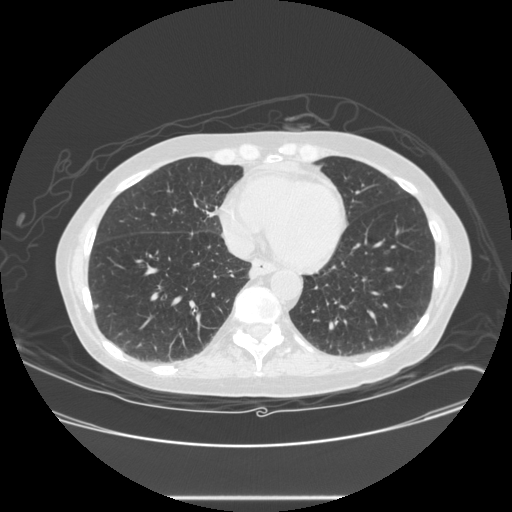
Chest CT, axial plane, 120 kVp, kernel STANDARD. Slice 91/257 from the bottom of the scan; thickness 1.25 mm; image width 403 mm.
Pulmonary nodule, outlined by two of the four readers. Box on this slice left=93, top=303, right=99, bottom=309, the union of the readers' outlines on this slice; median longest diameter on this slice 5.1 mm (readers' outlines 4.6–5.7 mm). Median ratings and the readers' spread, for the whole nodule: texture 5/5 (solid) from both readers; median margin 4.5/5 (readers ranged 4/5 to 5/5 (circumscribed)); sphericity 4/5 from both readers; calcification absent, both readers agreeing; internal structure soft tissue, both readers agreeing; subtlety 2.5/5 at the median of two readers, spread 2–3; malignancy likelihood 1.5/5 at the median of two readers, spread 1–2. Scale key (1–5): texture non-solid→solid, margin indistinct→circumscribed, sphericity linear→round, subtlety extremely subtle→obvious, malignancy likelihood highly unlikely→highly suspicious of cancer. Box edges are in pixels from the top-left corner of the image.